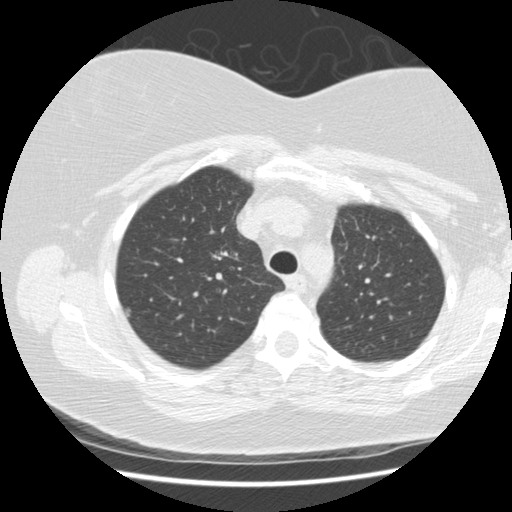
Axial chest CT slice 105 of 140 (counted from the lowest slice); 2.50 mm thick, image width 340 mm. Pulmonary nodule at left=125, top=308, right=131, bottom=320 (box = that reader's outline on this slice), outlined by one of the four readers; longest diameter on this slice 8.1 mm. Ratings by that reader, for the whole nodule: texture 2/5; margin 2/5; sphericity 3/5 (ovoid); calcification absent; internal structure soft tissue; subtlety 4/5; malignancy likelihood 3/5. Scale key (1–5): texture non-solid→solid, margin indistinct→circumscribed, sphericity linear→round, subtlety extremely subtle→obvious, malignancy likelihood highly unlikely→highly suspicious of cancer. Box edges are in pixels from the top-left corner of the image.
Tube voltage 120 kVp; convolution kernel STANDARD.